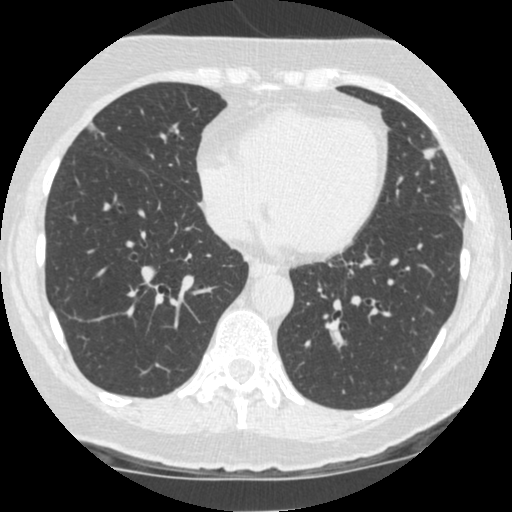
Axial chest CT slice 165 of 481 (counted from the lowest slice); tube voltage 120 kVp, convolution kernel STANDARD; slices 1.25 mm thick, image width 300 mm.
Pulmonary nodule at left=421, top=148, right=437, bottom=160 (box = the union of the readers' outlines on this slice), outlined by all four readers; longest diameter on this slice 7.9–10.1 mm across the four outlines. The readers' ratings, as ranges where they differ, for the whole nodule: texture 5/5 (solid) from all four readers; margin from 4/5 to 5/5 (circumscribed) across the four readers; sphericity from 4/5 to 5/5 (round) across the four readers; calcification absent from all four readers; internal structure soft tissue, all four readers agreeing; subtlety rated between 4 and 5 out of 5 by the four readers; malignancy likelihood from 2/5 to 5/5 across the four readers. Scale key (1–5): texture non-solid→solid, margin indistinct→circumscribed, sphericity linear→round, subtlety extremely subtle→obvious, malignancy likelihood highly unlikely→highly suspicious of cancer. Box edges are in pixels from the top-left corner of the image.